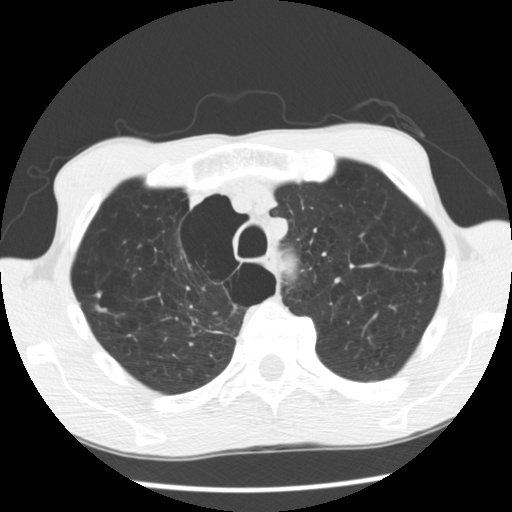
Slice 231/292 of a chest CT, counting up from the lowest; image width 330 mm, slice thickness 2.50 mm. Two pulmonary nodules on this slice, listed from the image's left to its right. (1) Pulmonary nodule, outlined by one of the four readers. Box on this slice left=95, top=290, right=102, bottom=298, that reader's outline on this slice; longest diameter on this slice 5.5 mm. Ratings by that reader, for the whole nodule: texture 5/5 (solid); margin 4/5; sphericity 4/5; calcification absent; internal structure soft tissue; subtlety 2/5; malignancy likelihood 2/5. (2) Pulmonary nodule at left=95, top=305, right=107, bottom=312 (box = the union of the readers' outlines on this slice), outlined by two of the four readers; the two outlines give a longest diameter on this slice between 6.6 and 8.4 mm. The readers' ratings, as ranges where they differ, for the whole nodule: texture 4/5, both readers agreeing; margin 4/5, both readers agreeing; sphericity from 2/5 to 4/5 across the two readers; calcification absent, both readers agreeing; internal structure soft tissue, both readers agreeing; subtlety 3/5, both readers agreeing; malignancy likelihood rated between 2 and 3 out of 5 by the two readers. Scale key (1–5): texture non-solid→solid, margin indistinct→circumscribed, sphericity linear→round, subtlety extremely subtle→obvious, malignancy likelihood highly unlikely→highly suspicious of cancer. Box edges are in pixels from the top-left corner of the image.
Scan settings: 120 kVp, STANDARD reconstruction kernel.